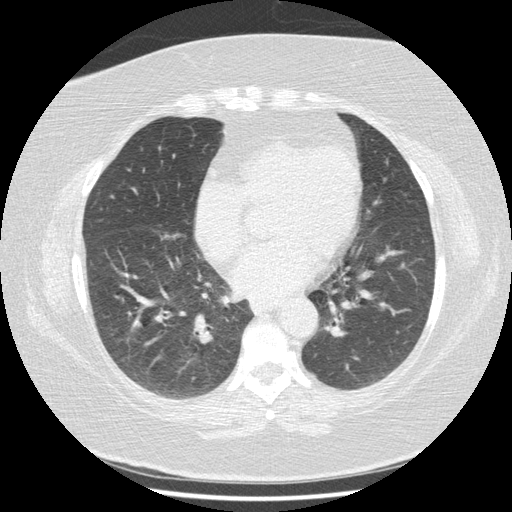
Chest CT, axial plane, 120 kVp, kernel STANDARD. Slice 189/417 from the bottom of the scan; thickness 1.25 mm; image width 360 mm.
Pulmonary nodule, outlined by all four readers, two of them on this slice. Box on this slice left=132, top=320, right=143, bottom=328, the union of the readers' outlines on this slice; the two outlines give a longest diameter on this slice between 6.7 and 7.0 mm. Ratings across the readers, for the whole nodule: texture 5/5 (solid), all four readers agreeing; margin 5/5 (circumscribed), all four readers agreeing; sphericity from 3/5 (ovoid) to 4/5 across the four readers; calcification: solid calcification (three), absent (one); internal structure soft tissue from all four readers; subtlety 5/5, all four readers agreeing; malignancy likelihood 1/5 from all four readers. Scale key (1–5): texture non-solid→solid, margin indistinct→circumscribed, sphericity linear→round, subtlety extremely subtle→obvious, malignancy likelihood highly unlikely→highly suspicious of cancer. Box edges are in pixels from the top-left corner of the image.